Axial slice 151 of 513 of a chest CT (slice 1 is the lowest), reconstructed with the STANDARD kernel at 120 kVp; 1.25 mm slice thickness and 380 mm image width.
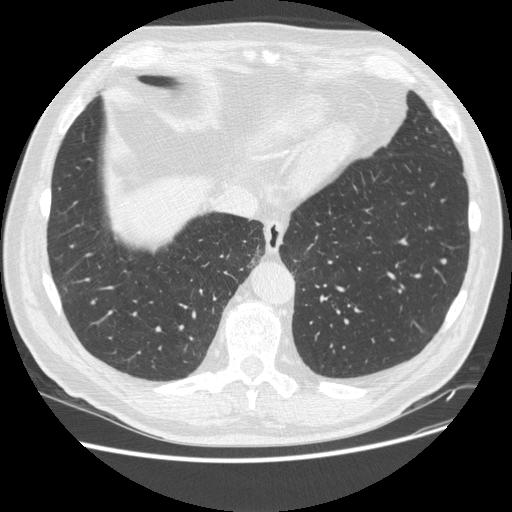
Pulmonary nodule outlined by one of the four readers; box left=441, top=259, right=447, bottom=264 (that reader's outline on this slice); longest diameter on this slice 5.4 mm. Ratings by that reader, for the whole nodule: texture 5/5 (solid); margin 5/5 (circumscribed); sphericity 5/5 (round); calcification absent; internal structure soft tissue; subtlety 3/5; malignancy likelihood 2/5. Scale key (1–5): texture non-solid→solid, margin indistinct→circumscribed, sphericity linear→round, subtlety extremely subtle→obvious, malignancy likelihood highly unlikely→highly suspicious of cancer. Box edges are in pixels from the top-left corner of the image.